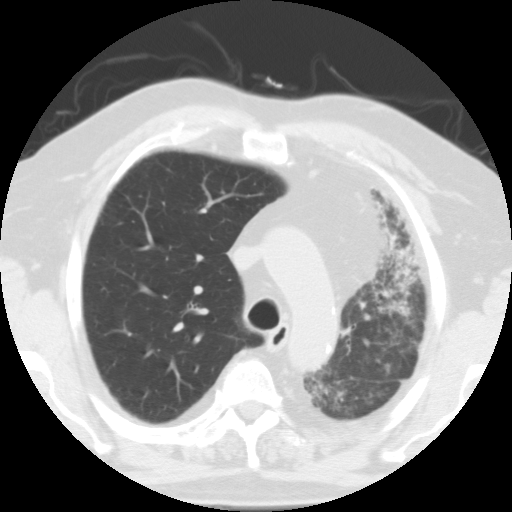
Axial chest CT slice 82 of 113 (counted from the lowest slice); 3.00 mm thick, image width 326 mm. No nodule of 3 mm or larger was outlined by any of the four readers on this slice.
Scan settings: 135 kVp, FC01 reconstruction kernel.